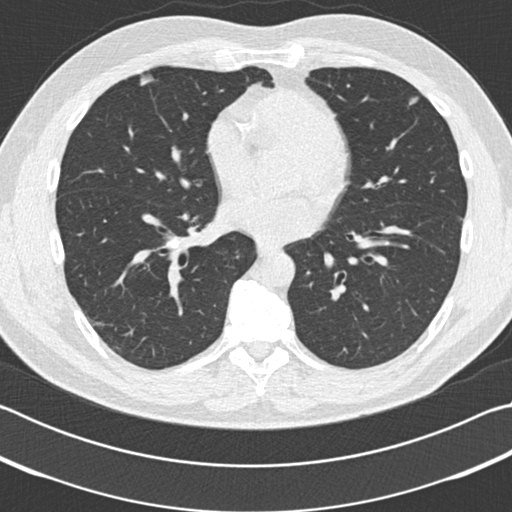
This is axial slice 85 of 185 (slice 1 is the lowest) of a chest CT; the image is 340 mm wide and the slice is 2.00 mm thick. Pulmonary nodule outlined by three of the four readers; box left=140, top=72, right=160, bottom=87 (the union of the readers' outlines on this slice); the three outlines give a longest diameter on this slice between 8.9 and 14.3 mm. The readers' ratings, as ranges where they differ, for the whole nodule: texture 5/5 (solid) from all three readers; margin from 2/5 to 4/5 across the three readers; sphericity from 3/5 (ovoid) to 4/5 across the three readers; calcification absent, all three readers agreeing; internal structure soft tissue, all three readers agreeing; subtlety 4–5/5 (the readers disagree); malignancy likelihood 3–5/5 (the readers disagree). Scale key (1–5): texture non-solid→solid, margin indistinct→circumscribed, sphericity linear→round, subtlety extremely subtle→obvious, malignancy likelihood highly unlikely→highly suspicious of cancer. Box edges are in pixels from the top-left corner of the image.
Scan settings: 120 kVp, B30f reconstruction kernel.